One axial slice (89 of 115, counting up from the lowest) of a chest CT acquired at 135 kVp with the FC01 kernel; the image is 373 mm wide and the slice is 3.00 mm thick.
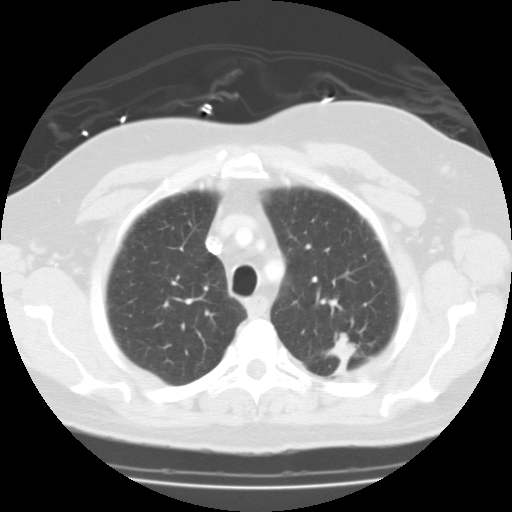
Pulmonary nodule outlined by one of the four readers; box left=325, top=333, right=358, bottom=375 (that reader's outline on this slice); longest diameter on this slice 31.8 mm. Ratings by that reader, for the whole nodule: texture 5/5 (solid); margin 3/5; sphericity 2/5; calcification absent; internal structure fluid; subtlety 5/5; malignancy likelihood 3/5. Scale key (1–5): texture non-solid→solid, margin indistinct→circumscribed, sphericity linear→round, subtlety extremely subtle→obvious, malignancy likelihood highly unlikely→highly suspicious of cancer. Box edges are in pixels from the top-left corner of the image.